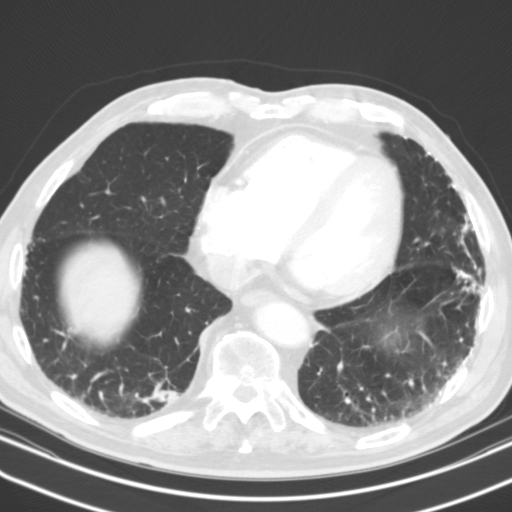
One axial slice (50 of 127, counting up from the lowest) of a chest CT acquired at 130 kVp with the B31s kernel; the image is 342 mm wide and the slice is 3.00 mm thick.
Pulmonary nodule outlined by two of the four readers; box left=151, top=389, right=180, bottom=406 (the union of the readers' outlines on this slice); longest diameter on this slice 13.6–19.9 mm across the two outlines. Ratings across the readers, for the whole nodule: texture 5/5 (solid) from both readers; margin 4/5 from both readers; sphericity from 2/5 to 3/5 (ovoid) across the two readers; calcification absent, both readers agreeing; internal structure soft tissue, both readers agreeing; subtlety 5/5 from both readers; malignancy likelihood rated between 2 and 3 out of 5 by the two readers. Scale key (1–5): texture non-solid→solid, margin indistinct→circumscribed, sphericity linear→round, subtlety extremely subtle→obvious, malignancy likelihood highly unlikely→highly suspicious of cancer. Box edges are in pixels from the top-left corner of the image.